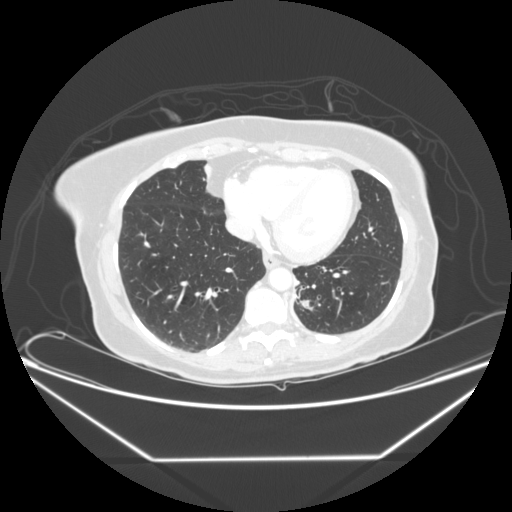
Chest CT, axial plane, 120 kVp, kernel STANDARD. Slice 78/245 from the bottom of the scan; thickness 1.25 mm; image width 423 mm.
Pulmonary nodule outlined by all four readers; box left=300, top=299, right=314, bottom=311 (the union of the readers' outlines on this slice); longest diameter on this slice 11.7 mm on average over the four outlines (8.9–13.6 mm). Ratings, by the readers' most common answer with dissent counted, for the whole nodule: texture 5/5 (solid) from all four readers; most readers (three of four) put margin at 4/5, others 5/5 (circumscribed) (one); sphericity 4/5 by two of four readers; the rest gave 3/5 (ovoid) (one), 5/5 (round) (one); calcification absent from all four readers; internal structure soft tissue, all four readers agreeing; subtlety split among the readers: 2/5 (one), 3/5 (one), 4/5 (one), 5/5 (one); malignancy likelihood 3/5 by three of four readers; the rest gave 4/5 (one). Scale key (1–5): texture non-solid→solid, margin indistinct→circumscribed, sphericity linear→round, subtlety extremely subtle→obvious, malignancy likelihood highly unlikely→highly suspicious of cancer. Box edges are in pixels from the top-left corner of the image.